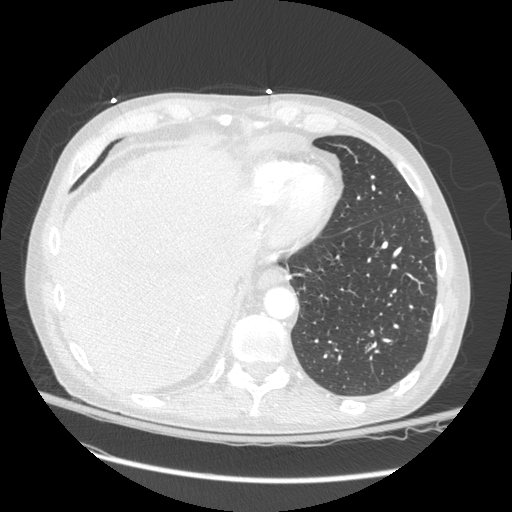
Chest CT, axial plane, 120 kVp, kernel STANDARD. Slice 81/272 from the bottom of the scan; thickness 1.25 mm; image width 380 mm.
Pulmonary nodule, outlined by all four readers, two of them on this slice. Box on this slice left=345, top=228, right=352, bottom=231, the union of the readers' outlines on this slice; median longest diameter on this slice 4.5 mm (readers' outlines 3.3–5.7 mm). Median ratings and the readers' spread, for the whole nodule: texture 5/5 (solid), all four readers agreeing; margin 5/5 (circumscribed), all four readers agreeing; median sphericity 3/5 (ovoid) (readers ranged 3/5 (ovoid) to 5/5 (round)); calcification absent, all four readers agreeing; internal structure soft tissue from all four readers; subtlety 3/5 from all four readers; median malignancy likelihood 2/5 (readers ranged 1–3). Scale key (1–5): texture non-solid→solid, margin indistinct→circumscribed, sphericity linear→round, subtlety extremely subtle→obvious, malignancy likelihood highly unlikely→highly suspicious of cancer. Box edges are in pixels from the top-left corner of the image.